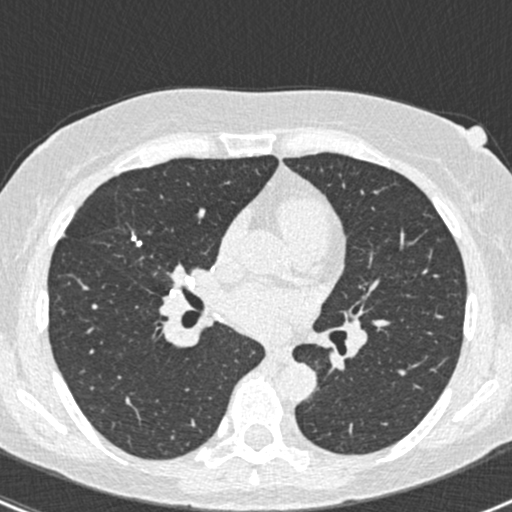
Chest CT, axial plane, 120 kVp, kernel B30f. Slice 246/429 from the bottom of the scan; thickness 0.75 mm; image width 300 mm.
Pulmonary nodule at left=131, top=231, right=143, bottom=247 (box = the union of the readers' outlines on this slice), outlined three times (the source holds two more outlines, not used); longest diameter on this slice 9.1 mm on average over the three outlines (7.6–10.8 mm). Ratings, by the readers' most common answer with dissent counted, for the whole nodule: texture 5/5 (solid), all three readers agreeing; margin 5/5 (circumscribed), all three readers agreeing; sphericity split among the readers: 2/5 (one), 3/5 (ovoid) (one), 5/5 (round) (one); calcification solid calcification, all three readers agreeing; internal structure soft tissue from all three readers; subtlety 4/5 by two of three readers; the rest gave 5/5 (one); malignancy likelihood 1/5 from all three readers. Scale key (1–5): texture non-solid→solid, margin indistinct→circumscribed, sphericity linear→round, subtlety extremely subtle→obvious, malignancy likelihood highly unlikely→highly suspicious of cancer. Box edges are in pixels from the top-left corner of the image.